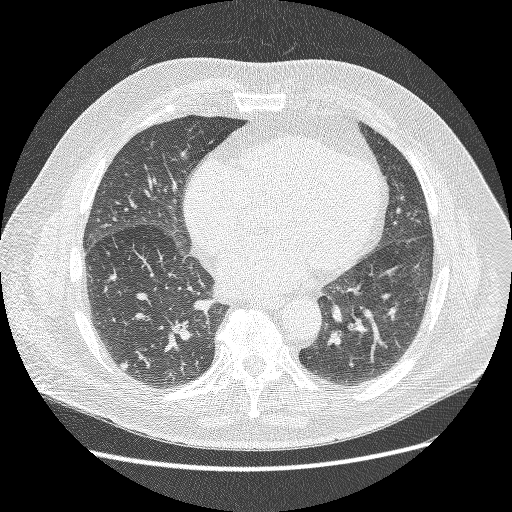
Axial slice 139 of 267 of a chest CT (slice 1 is the lowest), reconstructed with the BONE kernel at 120 kVp; 1.25 mm slice thickness and 385 mm image width.
Pulmonary nodule at left=120, top=361, right=130, bottom=370 (box = the union of the readers' outlines on this slice), outlined by all four readers; median longest diameter on this slice 7.3 mm (readers' outlines 5.9–7.9 mm). Median ratings and the readers' spread, for the whole nodule: median texture 5/5 (solid) (readers ranged 4/5 to 5/5 (solid)); median margin 4.5/5 (readers ranged 4/5 to 5/5 (circumscribed)); sphericity 5/5 (round) at the median of four readers, spread 4/5 to 5/5 (round); calcification absent from all four readers; internal structure soft tissue from all four readers; median subtlety 3/5 (readers ranged 2–4); median malignancy likelihood 3/5 (readers ranged 2–3). Scale key (1–5): texture non-solid→solid, margin indistinct→circumscribed, sphericity linear→round, subtlety extremely subtle→obvious, malignancy likelihood highly unlikely→highly suspicious of cancer. Box edges are in pixels from the top-left corner of the image.